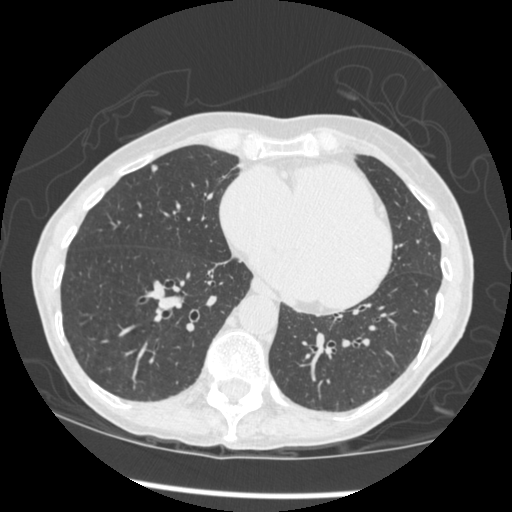
Axial chest CT slice 167 of 461 (counted from the lowest slice); 1.25 mm thick, image width 330 mm. Pulmonary nodule outlined by all four readers; box left=151, top=164, right=158, bottom=172 (the union of the readers' outlines on this slice); longest diameter on this slice 5.4 mm on average over the four outlines (4.9–5.8 mm). The readers' prevailing ratings and who disagreed, for the whole nodule: texture 5/5 (solid) from all four readers; margin 5/5 (circumscribed) from all four readers; sphericity 5/5 (round) by three of four readers; the rest gave 4/5 (one); calcification absent, all four readers agreeing; internal structure soft tissue from all four readers; most readers (three of four) put subtlety at 4/5, others 3/5 (one); malignancy likelihood 2/5 by two of four readers; the rest gave 1/5 (one), 3/5 (one). Scale key (1–5): texture non-solid→solid, margin indistinct→circumscribed, sphericity linear→round, subtlety extremely subtle→obvious, malignancy likelihood highly unlikely→highly suspicious of cancer. Box edges are in pixels from the top-left corner of the image.
Tube voltage 120 kVp; convolution kernel STANDARD.